Axial chest CT slice 111 of 124 (counted from the lowest slice); tube voltage 140 kVp, convolution kernel BONE; slices 2.50 mm thick, image width 315 mm.
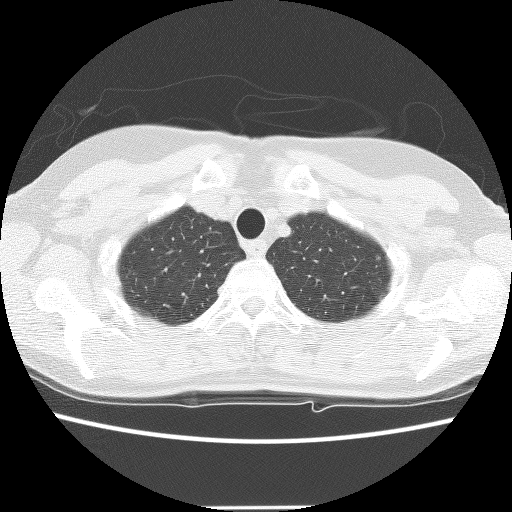
Pulmonary nodule outlined by two of the four readers; box left=375, top=256, right=381, bottom=260 (the union of the readers' outlines on this slice); longest diameter on this slice 3.5 mm on average over the two outlines (3.1–3.9 mm). Ratings, by the readers' most common answer with dissent counted, for the whole nodule: texture split among the readers: 3/5 (part-solid) (one), 5/5 (solid) (one); margin split among the readers: 3/5 (one), 5/5 (circumscribed) (one); sphericity split among the readers: 3/5 (ovoid) (one), 5/5 (round) (one); calcification absent from both readers; internal structure soft tissue, both readers agreeing; subtlety split among the readers: 1/5 (one), 4/5 (one); malignancy likelihood split among the readers: 1/5 (one), 3/5 (one). Scale key (1–5): texture non-solid→solid, margin indistinct→circumscribed, sphericity linear→round, subtlety extremely subtle→obvious, malignancy likelihood highly unlikely→highly suspicious of cancer. Box edges are in pixels from the top-left corner of the image.